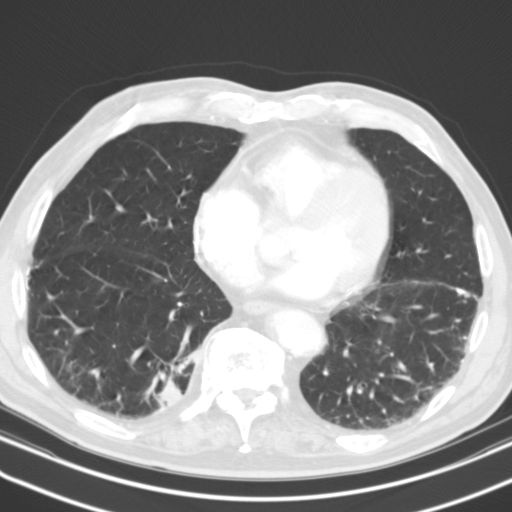
Axial chest CT slice 54 of 127 (counted from the lowest slice); tube voltage 130 kVp, convolution kernel B31s; slices 3.00 mm thick, image width 342 mm.
Pulmonary nodule at left=156, top=381, right=181, bottom=408 (box = the union of the readers' outlines on this slice), outlined by two of the four readers; the two outlines give a longest diameter on this slice between 18.0 and 18.9 mm. The readers' ratings, as ranges where they differ, for the whole nodule: texture 5/5 (solid), both readers agreeing; margin 4/5, both readers agreeing; sphericity from 2/5 to 3/5 (ovoid) across the two readers; calcification absent, both readers agreeing; internal structure soft tissue from both readers; subtlety 5/5, both readers agreeing; malignancy likelihood rated between 2 and 3 out of 5 by the two readers. Scale key (1–5): texture non-solid→solid, margin indistinct→circumscribed, sphericity linear→round, subtlety extremely subtle→obvious, malignancy likelihood highly unlikely→highly suspicious of cancer. Box edges are in pixels from the top-left corner of the image.